Axial slice 205 of 519 of a chest CT (slice 1 is the lowest), reconstructed with the STANDARD kernel at 120 kVp; 1.25 mm slice thickness and 330 mm image width.
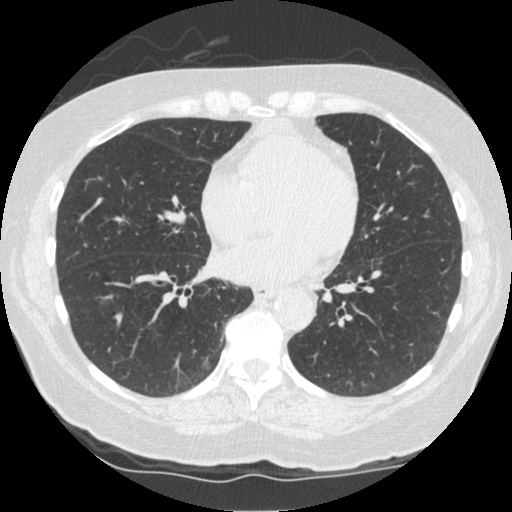
Pulmonary nodule outlined by all four readers, one of them on this slice; box left=199, top=156, right=204, bottom=161 (the one reader's outline on this slice); longest diameter on this slice 4.1 mm. Ratings, median across the readers with their spread, for the whole nodule: texture 5/5 (solid) from all four readers; median margin 5/5 (circumscribed) (readers ranged 4/5 to 5/5 (circumscribed)); sphericity 3/5 (ovoid), all four readers agreeing; calcification absent from all four readers; internal structure soft tissue, all four readers agreeing; subtlety 5/5 at the median of four readers, spread 4–5; malignancy likelihood 3/5 at the median of four readers, spread 2–4. Scale key (1–5): texture non-solid→solid, margin indistinct→circumscribed, sphericity linear→round, subtlety extremely subtle→obvious, malignancy likelihood highly unlikely→highly suspicious of cancer. Box edges are in pixels from the top-left corner of the image.